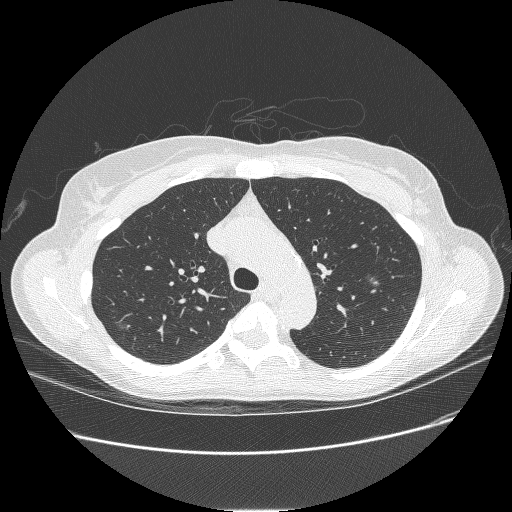
Slice 182/238 of a chest CT, counting up from the lowest; image width 360 mm, slice thickness 1.25 mm. Two pulmonary nodules are outlined on this slice; from the image's left to its right: (1) Pulmonary nodule at left=116, top=323, right=127, bottom=329 (box = the union of the readers' outlines on this slice), outlined by two of the four readers; the two outlines give a longest diameter on this slice between 7.0 and 7.9 mm. The readers' ratings, as ranges where they differ, for the whole nodule: texture 1/5 (non-solid), both readers agreeing; margin 1/5 (indistinct) from both readers; sphericity from 3/5 (ovoid) to 4/5 across the two readers; calcification absent from both readers; internal structure soft tissue from both readers; subtlety rated between 1 and 4 out of 5 by the two readers; malignancy likelihood 3–4/5 (the readers disagree). (2) Pulmonary nodule at left=364, top=272, right=383, bottom=289 (box = the union of the readers' outlines on this slice), outlined by all four readers, three of them on this slice; longest diameter on this slice 10.1–14.2 mm across the three outlines. Ratings across the readers, for the whole nodule: texture from 1/5 (non-solid) to 3/5 (part-solid) across the four readers; margin from 1/5 (indistinct) to 5/5 (circumscribed) across the four readers; sphericity from 3/5 (ovoid) to 4/5 across the four readers; calcification absent, all four readers agreeing; internal structure soft tissue from all four readers; subtlety from 3/5 to 5/5 across the four readers; malignancy likelihood rated between 2 and 4 out of 5 by the four readers. Scale key (1–5): texture non-solid→solid, margin indistinct→circumscribed, sphericity linear→round, subtlety extremely subtle→obvious, malignancy likelihood highly unlikely→highly suspicious of cancer. Box edges are in pixels from the top-left corner of the image.
Acquired at 120 kVp and reconstructed with the BONE kernel.